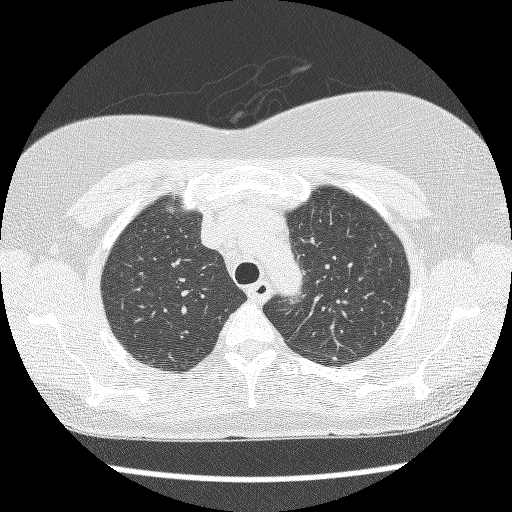
Axial slice 180 of 225 of a chest CT (slice 1 is the lowest), reconstructed with the BONE kernel at 120 kVp; 1.25 mm slice thickness and 319 mm image width.
Pulmonary nodule outlined by three of the four readers; box left=331, top=357, right=337, bottom=360 (the union of the readers' outlines on this slice); median longest diameter on this slice 3.4 mm (readers' outlines 2.8–4.2 mm). Median ratings and the readers' spread, for the whole nodule: texture 5/5 (solid) at the median of three readers, spread 3/5 (part-solid) to 5/5 (solid); margin 3/5 at the median of three readers, spread 2/5 to 4/5; sphericity 4/5 at the median of three readers, spread 2/5 to 4/5; calcification absent from all three readers; internal structure soft tissue, all three readers agreeing; median subtlety 4/5 (readers ranged 4–5); malignancy likelihood 3/5 at the median of three readers, spread 2–4. Scale key (1–5): texture non-solid→solid, margin indistinct→circumscribed, sphericity linear→round, subtlety extremely subtle→obvious, malignancy likelihood highly unlikely→highly suspicious of cancer. Box edges are in pixels from the top-left corner of the image.